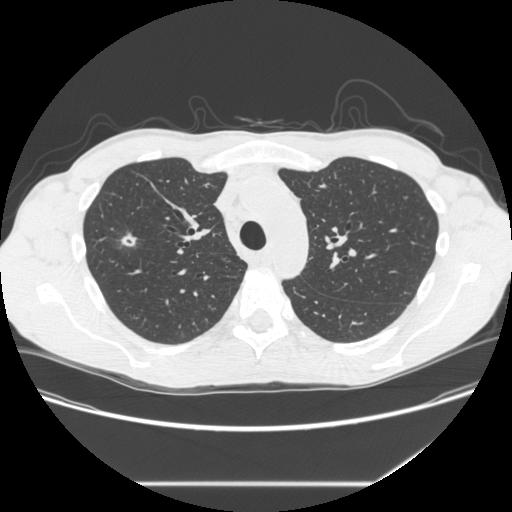
Axial chest CT slice 216 of 301 (counted from the lowest slice); tube voltage 120 kVp, convolution kernel STANDARD; slices 1.25 mm thick, image width 385 mm.
Pulmonary nodule, outlined by all four readers. Box on this slice left=120, top=232, right=137, bottom=247, the union of the readers' outlines on this slice; longest diameter on this slice 12.1 mm on average over the four outlines (10.8–13.3 mm). The readers' prevailing ratings and who disagreed, for the whole nodule: texture 5/5 (solid) by two of four readers; the rest gave 3/5 (part-solid) (one), 4/5 (one); margin 1/5 (indistinct) by two of four readers; the rest gave 3/5 (one), 4/5 (one); sphericity 4/5 by three of four readers; the rest gave 2/5 (one); calcification absent, all four readers agreeing; internal structure split among the readers: soft tissue (two), air (two); subtlety 5/5 from all four readers; malignancy likelihood split among the readers: 4/5 (two), 5/5 (two). Scale key (1–5): texture non-solid→solid, margin indistinct→circumscribed, sphericity linear→round, subtlety extremely subtle→obvious, malignancy likelihood highly unlikely→highly suspicious of cancer. Box edges are in pixels from the top-left corner of the image.